Chest CT, axial plane, 120 kVp, kernel BONE. Slice 132/161 from the bottom of the scan; thickness 1.25 mm; image width 281 mm.
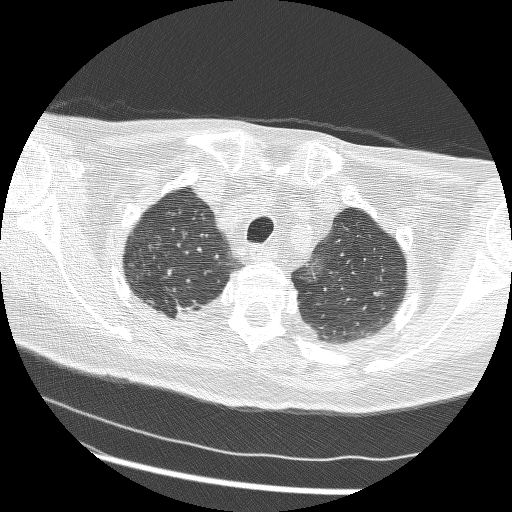
Pulmonary nodule, outlined by one of the four readers. Box on this slice left=373, top=291, right=384, bottom=296, that reader's outline on this slice; longest diameter on this slice 6.1 mm. That reader's ratings, for the whole nodule: texture 5/5 (solid); margin 4/5; sphericity 3/5 (ovoid); calcification absent; internal structure soft tissue; subtlety 2/5; malignancy likelihood 2/5. Scale key (1–5): texture non-solid→solid, margin indistinct→circumscribed, sphericity linear→round, subtlety extremely subtle→obvious, malignancy likelihood highly unlikely→highly suspicious of cancer. Box edges are in pixels from the top-left corner of the image.